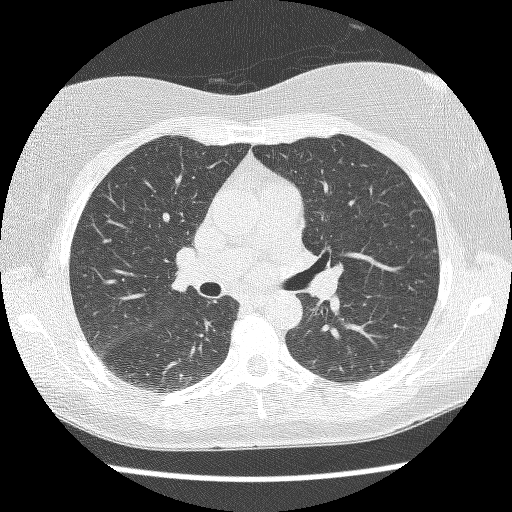
Axial chest CT slice 141 of 225 (counted from the lowest slice); 1.25 mm thick, image width 319 mm. This slice carries no reader outline of a nodule 3 mm or larger.
Tube voltage 120 kVp; convolution kernel BONE.